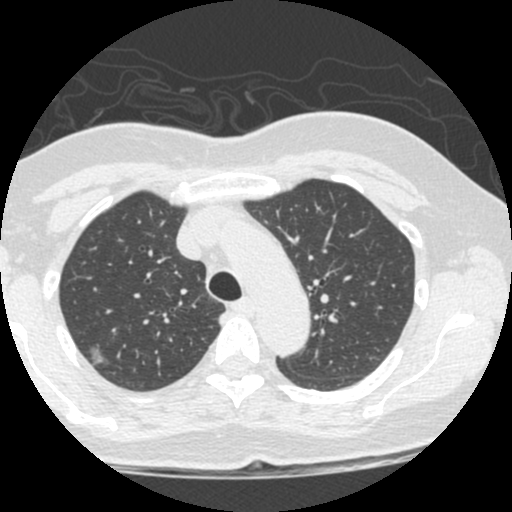
Slice 388/490 of a chest CT, counting up from the lowest; image width 280 mm, slice thickness 1.25 mm. Pulmonary nodule, outlined by three of the four readers. Box on this slice left=83, top=344, right=112, bottom=366, the union of the readers' outlines on this slice; median longest diameter on this slice 13.2 mm (readers' outlines 11.3–17.6 mm). Median ratings and the readers' spread, for the whole nodule: texture 1/5 (non-solid) at the median of three readers, spread 1/5 (non-solid) to 5/5 (solid); median margin 2/5 (readers ranged 2/5 to 4/5); sphericity 4/5 at the median of three readers, spread 3/5 (ovoid) to 5/5 (round); calcification absent from all three readers; internal structure soft tissue from all three readers; median subtlety 5/5 (readers ranged 1–5); malignancy likelihood 3/5 at the median of three readers, spread 2–5. Scale key (1–5): texture non-solid→solid, margin indistinct→circumscribed, sphericity linear→round, subtlety extremely subtle→obvious, malignancy likelihood highly unlikely→highly suspicious of cancer. Box edges are in pixels from the top-left corner of the image.
Tube voltage 120 kVp; convolution kernel STANDARD.